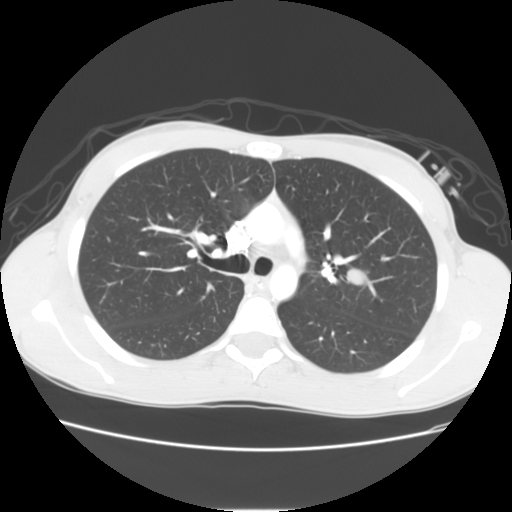
One axial slice (76 of 114, counting up from the lowest) of a chest CT acquired at 120 kVp with the STANDARD kernel; the image is 340 mm wide and the slice is 2.50 mm thick.
Pulmonary nodule outlined by all four readers; box left=346, top=268, right=368, bottom=286 (the union of the readers' outlines on this slice); longest diameter on this slice 13.4–16.1 mm across the four outlines. The readers' ratings, as ranges where they differ, for the whole nodule: texture from 4/5 to 5/5 (solid) across the four readers; margin from 4/5 to 5/5 (circumscribed) across the four readers; sphericity from 3/5 (ovoid) to 5/5 (round) across the four readers; calcification absent from all four readers; internal structure soft tissue from all four readers; subtlety rated between 3 and 5 out of 5 by the four readers; malignancy likelihood rated between 2 and 5 out of 5 by the four readers. Scale key (1–5): texture non-solid→solid, margin indistinct→circumscribed, sphericity linear→round, subtlety extremely subtle→obvious, malignancy likelihood highly unlikely→highly suspicious of cancer. Box edges are in pixels from the top-left corner of the image.